Axial slice 69 of 134 of a chest CT (slice 1 is the lowest), reconstructed with the B31s kernel at 130 kVp; 3.00 mm slice thickness and 366 mm image width.
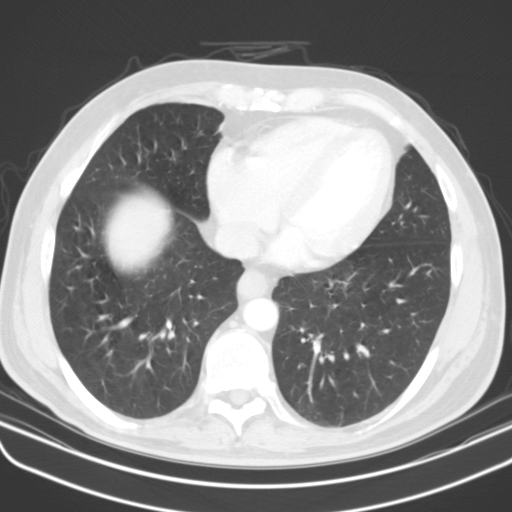
No nodule 3 mm or larger was outlined here by any reader.